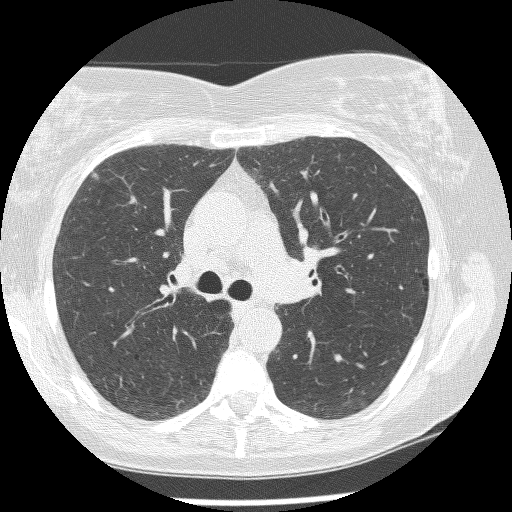
This is axial slice 186 of 270 (slice 1 is the lowest) of a chest CT; the image is 309 mm wide and the slice is 1.25 mm thick. Pulmonary nodule, outlined by all four readers. Box on this slice left=91, top=172, right=99, bottom=180, the union of the readers' outlines on this slice; median longest diameter on this slice 4.9 mm (readers' outlines 4.3–6.0 mm). Median ratings and the readers' spread, for the whole nodule: texture 5/5 (solid) at the median of four readers, spread 4/5 to 5/5 (solid); margin 4.5/5 at the median of four readers, spread 4/5 to 5/5 (circumscribed); sphericity 4/5 at the median of four readers, spread 3/5 (ovoid) to 5/5 (round); calcification absent from all four readers; internal structure soft tissue, all four readers agreeing; subtlety 4/5 at the median of four readers, spread 3–4; malignancy likelihood 3/5 at the median of four readers, spread 3–4. Scale key (1–5): texture non-solid→solid, margin indistinct→circumscribed, sphericity linear→round, subtlety extremely subtle→obvious, malignancy likelihood highly unlikely→highly suspicious of cancer. Box edges are in pixels from the top-left corner of the image.
Tube voltage 120 kVp; convolution kernel BONE.